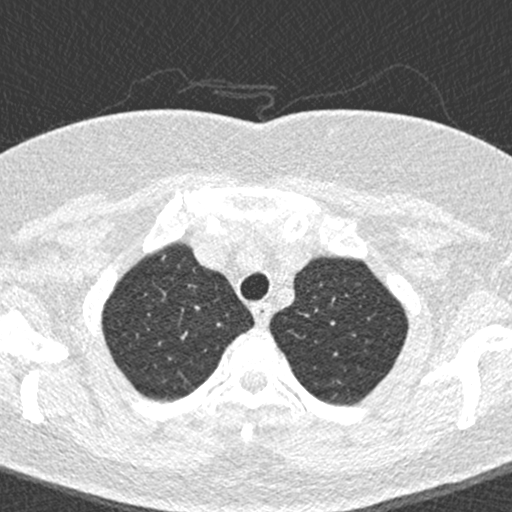
One axial slice (392 of 456, counting up from the lowest) of a chest CT acquired at 120 kVp with the B30f kernel; the image is 286 mm wide and the slice is 0.75 mm thick.
Pulmonary nodule, outlined by one of the four readers. Box on this slice left=162, top=255, right=166, bottom=260, that reader's outline on this slice; longest diameter on this slice 3.6 mm. That reader's ratings, for the whole nodule: texture 5/5 (solid); margin 5/5 (circumscribed); sphericity 4/5; calcification solid calcification; internal structure soft tissue; subtlety 5/5; malignancy likelihood 1/5. Scale key (1–5): texture non-solid→solid, margin indistinct→circumscribed, sphericity linear→round, subtlety extremely subtle→obvious, malignancy likelihood highly unlikely→highly suspicious of cancer. Box edges are in pixels from the top-left corner of the image.